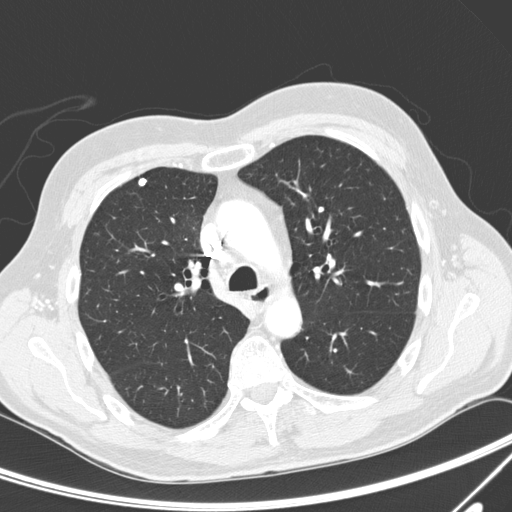
Chest CT, axial plane, 120 kVp, kernel D. Slice 184/300 from the bottom of the scan; thickness 2.00 mm; image width 347 mm.
Pulmonary nodule outlined by all four readers; box left=136, top=177, right=147, bottom=188 (the union of the readers' outlines on this slice); median longest diameter on this slice 7.4 mm (readers' outlines 6.7–7.9 mm). Ratings, median across the readers with their spread, for the whole nodule: texture 5/5 (solid), all four readers agreeing; margin 5/5 (circumscribed) at the median of four readers, spread 4/5 to 5/5 (circumscribed); median sphericity 4.5/5 (readers ranged 3/5 (ovoid) to 5/5 (round)); calcification: solid calcification (three), absent (one); internal structure soft tissue, all four readers agreeing; subtlety 5/5 from all four readers; median malignancy likelihood 1/5 (readers ranged 1–3). Scale key (1–5): texture non-solid→solid, margin indistinct→circumscribed, sphericity linear→round, subtlety extremely subtle→obvious, malignancy likelihood highly unlikely→highly suspicious of cancer. Box edges are in pixels from the top-left corner of the image.